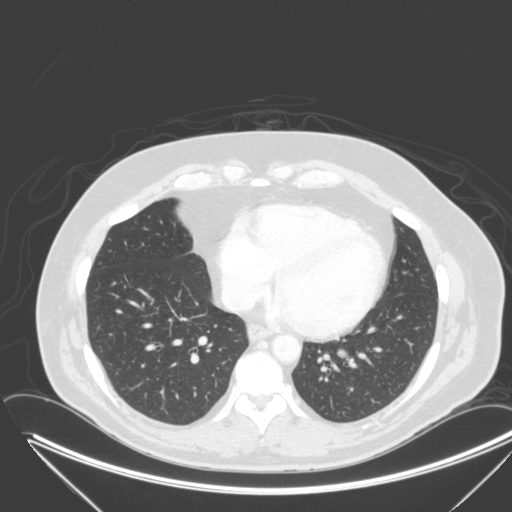
Axial chest CT slice 116 of 315 (counted from the lowest slice); tube voltage 120 kVp, convolution kernel B; slices 2.00 mm thick, image width 425 mm.
Pulmonary nodule at left=336, top=349, right=348, bottom=358 (box = the union of the readers' outlines on this slice), outlined by all four readers; longest diameter on this slice 8.8–10.8 mm across the four outlines. Ratings across the readers, for the whole nodule: texture from 4/5 to 5/5 (solid) across the four readers; margin from 4/5 to 5/5 (circumscribed) across the four readers; sphericity from 4/5 to 5/5 (round) across the four readers; calcification absent, all four readers agreeing; internal structure soft tissue from all four readers; subtlety from 3/5 to 5/5 across the four readers; malignancy likelihood rated between 3 and 5 out of 5 by the four readers. Scale key (1–5): texture non-solid→solid, margin indistinct→circumscribed, sphericity linear→round, subtlety extremely subtle→obvious, malignancy likelihood highly unlikely→highly suspicious of cancer. Box edges are in pixels from the top-left corner of the image.